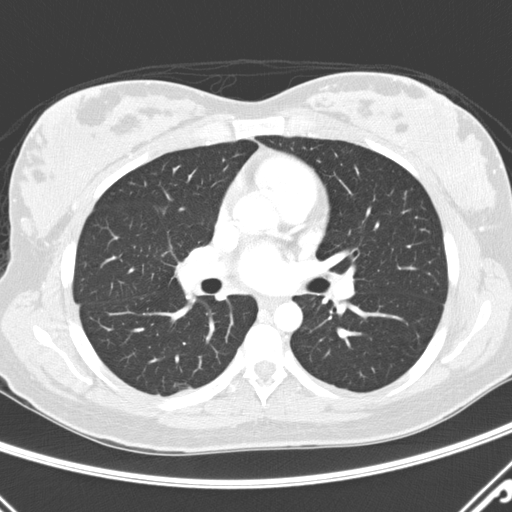
Slice 165/290 of a chest CT, counting up from the lowest; image width 332 mm, slice thickness 2.00 mm. Pulmonary nodule outlined by one of the four readers; box left=187, top=385, right=192, bottom=388 (that reader's outline on this slice); longest diameter on this slice 3.3 mm. That reader's ratings, for the whole nodule: texture 4/5; margin 4/5; sphericity 3/5 (ovoid); calcification absent; internal structure soft tissue; subtlety 5/5; malignancy likelihood 3/5. Scale key (1–5): texture non-solid→solid, margin indistinct→circumscribed, sphericity linear→round, subtlety extremely subtle→obvious, malignancy likelihood highly unlikely→highly suspicious of cancer. Box edges are in pixels from the top-left corner of the image.
Tube voltage 120 kVp; convolution kernel D.